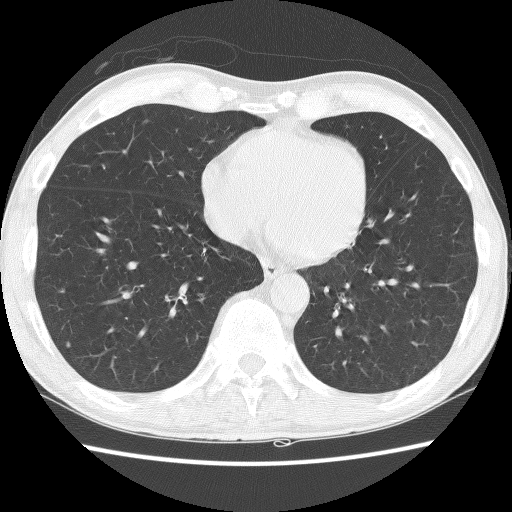
This is axial slice 42 of 136 (slice 1 is the lowest) of a chest CT; the image is 331 mm wide and the slice is 2.50 mm thick. Pulmonary nodule at left=143, top=119, right=149, bottom=123 (box = the union of the readers' outlines on this slice), outlined by two of the four readers; longest diameter on this slice 3.5 mm on average over the two outlines (3.2–3.8 mm). Ratings, by the readers' most common answer with dissent counted, for the whole nodule: texture split among the readers: 3/5 (part-solid) (one), 5/5 (solid) (one); margin split among the readers: 2/5 (one), 3/5 (one); sphericity split among the readers: 3/5 (ovoid) (one), 4/5 (one); calcification absent from both readers; internal structure soft tissue from both readers; subtlety split among the readers: 2/5 (one), 3/5 (one); malignancy likelihood split among the readers: 1/5 (one), 2/5 (one). Scale key (1–5): texture non-solid→solid, margin indistinct→circumscribed, sphericity linear→round, subtlety extremely subtle→obvious, malignancy likelihood highly unlikely→highly suspicious of cancer. Box edges are in pixels from the top-left corner of the image.
Acquired at 140 kVp and reconstructed with the BONE kernel.